One axial slice (109 of 280, counting up from the lowest) of a chest CT acquired at 120 kVp with the D kernel; the image is 341 mm wide and the slice is 1.00 mm thick.
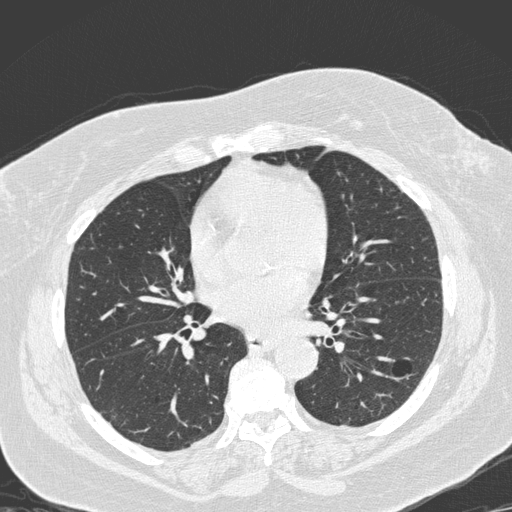
Pulmonary nodule outlined by two of the four readers, one of them on this slice; box left=110, top=410, right=116, bottom=419 (the one reader's outline on this slice); longest diameter on this slice 6.3 mm. Ratings, median across the readers with their spread, for the whole nodule: texture 1/5 (non-solid) from both readers; margin 2/5, both readers agreeing; sphericity 4/5 at the median of two readers, spread 3/5 (ovoid) to 5/5 (round); calcification absent, both readers agreeing; internal structure soft tissue, both readers agreeing; median subtlety 2.5/5 (readers ranged 1–4); median malignancy likelihood 2.5/5 (readers ranged 2–3). Scale key (1–5): texture non-solid→solid, margin indistinct→circumscribed, sphericity linear→round, subtlety extremely subtle→obvious, malignancy likelihood highly unlikely→highly suspicious of cancer. Box edges are in pixels from the top-left corner of the image.